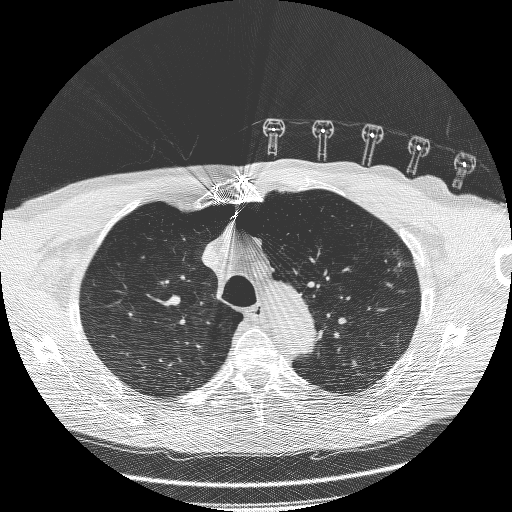
Axial slice 202 of 260 of a chest CT (slice 1 is the lowest), reconstructed with the BONE kernel at 120 kVp; 1.25 mm slice thickness and 360 mm image width.
Pulmonary nodule outlined by three of the four readers, two of them on this slice; box left=393, top=259, right=406, bottom=273 (the union of the readers' outlines on this slice); median longest diameter on this slice 8.8 mm (readers' outlines 6.0–11.7 mm). Ratings, median across the readers with their spread, for the whole nodule: median texture 4/5 (readers ranged 3/5 (part-solid) to 5/5 (solid)); margin 2/5 at the median of three readers, spread 1/5 (indistinct) to 3/5; median sphericity 3/5 (ovoid) (readers ranged 2/5 to 3/5 (ovoid)); calcification absent, all three readers agreeing; internal structure soft tissue from all three readers; median subtlety 5/5 (readers ranged 4–5); malignancy likelihood 4/5 at the median of three readers, spread 3–5. Scale key (1–5): texture non-solid→solid, margin indistinct→circumscribed, sphericity linear→round, subtlety extremely subtle→obvious, malignancy likelihood highly unlikely→highly suspicious of cancer. Box edges are in pixels from the top-left corner of the image.